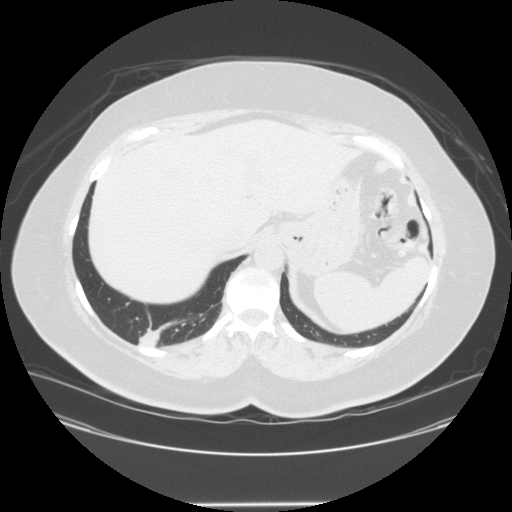
Axial chest CT slice 45 of 150 (counted from the lowest slice); tube voltage 120 kVp, convolution kernel STANDARD; slices 2.50 mm thick, image width 420 mm.
Pulmonary nodule at left=136, top=328, right=155, bottom=344 (box = the union of the readers' outlines on this slice), outlined by three of the four readers, two of them on this slice; median longest diameter on this slice 16.4 mm (readers' outlines 16.2–16.6 mm). Median ratings and the readers' spread, for the whole nodule: texture 5/5 (solid), all three readers agreeing; median margin 4/5 (readers ranged 2/5 to 4/5); median sphericity 4/5 (readers ranged 3/5 (ovoid) to 5/5 (round)); calcification absent from all three readers; internal structure soft tissue from all three readers; subtlety 5/5, all three readers agreeing; malignancy likelihood 5/5, all three readers agreeing. Scale key (1–5): texture non-solid→solid, margin indistinct→circumscribed, sphericity linear→round, subtlety extremely subtle→obvious, malignancy likelihood highly unlikely→highly suspicious of cancer. Box edges are in pixels from the top-left corner of the image.